Axial chest CT slice 49 of 109 (counted from the lowest slice); tube voltage 130 kVp, convolution kernel B31s; slices 3.00 mm thick, image width 322 mm.
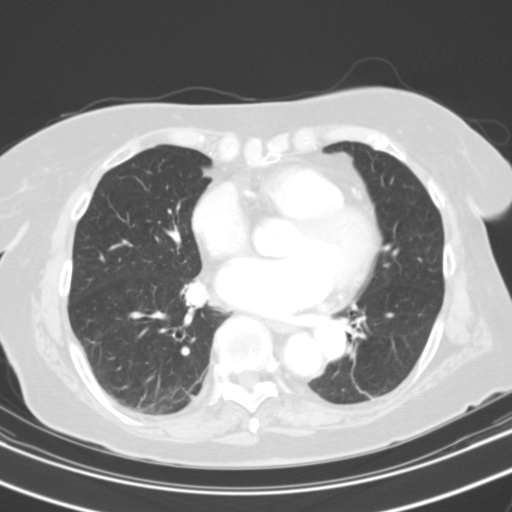
Pulmonary nodule, outlined by all four readers. Box on this slice left=185, top=280, right=209, bottom=308, the union of the readers' outlines on this slice; longest diameter on this slice 16.9 mm on average over the four outlines (16.1–17.8 mm). Ratings, by the readers' most common answer with dissent counted, for the whole nodule: texture 5/5 (solid), all four readers agreeing; margin 4/5 by two of four readers; the rest gave 2/5 (one), 5/5 (circumscribed) (one); sphericity 5/5 (round) by three of four readers; the rest gave 4/5 (one); calcification absent from all four readers; internal structure soft tissue, all four readers agreeing; most readers (three of four) put subtlety at 5/5, others 3/5 (one); malignancy likelihood 5/5 by two of four readers; the rest gave 3/5 (one), 4/5 (one). Scale key (1–5): texture non-solid→solid, margin indistinct→circumscribed, sphericity linear→round, subtlety extremely subtle→obvious, malignancy likelihood highly unlikely→highly suspicious of cancer. Box edges are in pixels from the top-left corner of the image.